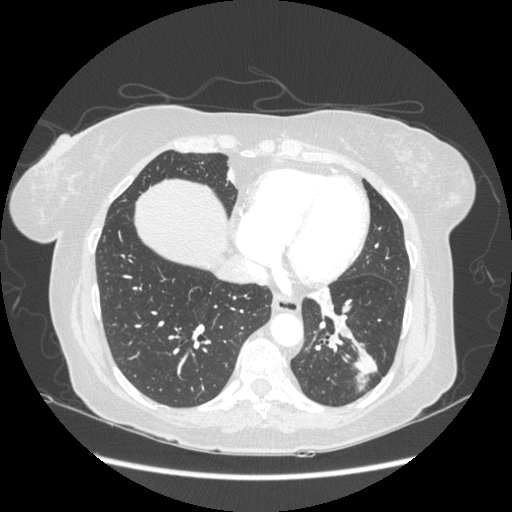
Chest CT, axial plane, 120 kVp, kernel STANDARD. Slice 76/230 from the bottom of the scan; thickness 1.25 mm; image width 380 mm.
Pulmonary nodule at left=353, top=346, right=378, bottom=389 (box = the union of the readers' outlines on this slice), outlined by all four readers; longest diameter on this slice 23.3 mm on average over the four outlines (15.0–29.9 mm). Ratings, by the readers' most common answer with dissent counted, for the whole nodule: texture 5/5 (solid) from all four readers; margin 4/5 by two of four readers; the rest gave 3/5 (one), 5/5 (circumscribed) (one); most readers (three of four) put sphericity at 3/5 (ovoid), others 5/5 (round) (one); calcification absent, all four readers agreeing; internal structure soft tissue from all four readers; subtlety 5/5, all four readers agreeing; most readers (three of four) put malignancy likelihood at 5/5, others 3/5 (one). Scale key (1–5): texture non-solid→solid, margin indistinct→circumscribed, sphericity linear→round, subtlety extremely subtle→obvious, malignancy likelihood highly unlikely→highly suspicious of cancer. Box edges are in pixels from the top-left corner of the image.